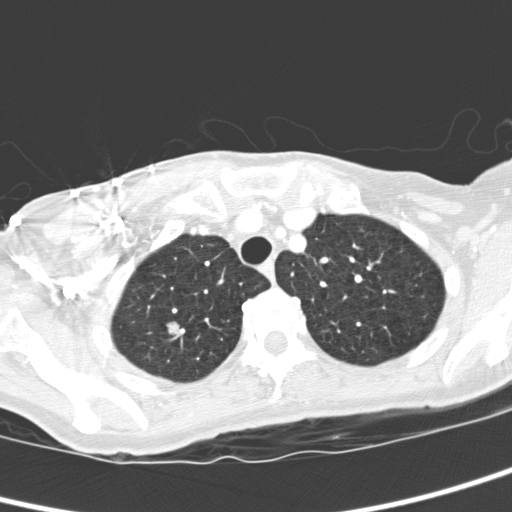
Chest CT, axial plane, 120 kVp, kernel D. Slice 269/321 from the bottom of the scan; thickness 2.00 mm; image width 285 mm.
Pulmonary nodule, outlined by all four readers. Box on this slice left=165, top=320, right=181, bottom=336, the union of the readers' outlines on this slice; the four outlines give a longest diameter on this slice between 7.6 and 9.7 mm. The readers' ratings, as ranges where they differ, for the whole nodule: texture 5/5 (solid) from all four readers; margin from 4/5 to 5/5 (circumscribed) across the four readers; sphericity from 3/5 (ovoid) to 4/5 across the four readers; calcification absent from all four readers; internal structure soft tissue from all four readers; subtlety 4–5/5 (the readers disagree); malignancy likelihood rated between 3 and 5 out of 5 by the four readers. Scale key (1–5): texture non-solid→solid, margin indistinct→circumscribed, sphericity linear→round, subtlety extremely subtle→obvious, malignancy likelihood highly unlikely→highly suspicious of cancer. Box edges are in pixels from the top-left corner of the image.